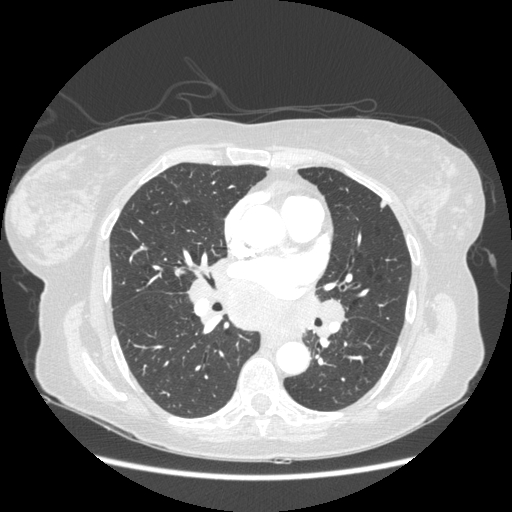
Axial slice 116 of 230 of a chest CT (slice 1 is the lowest), reconstructed with the STANDARD kernel at 120 kVp; 1.25 mm slice thickness and 380 mm image width.
Pulmonary nodule at left=380, top=200, right=385, bottom=208 (box = that reader's outline on this slice), outlined by one of the four readers; longest diameter on this slice 6.6 mm. Ratings by that reader, for the whole nodule: texture 5/5 (solid); margin 4/5; sphericity 3/5 (ovoid); calcification absent; internal structure soft tissue; subtlety 5/5; malignancy likelihood 2/5. Scale key (1–5): texture non-solid→solid, margin indistinct→circumscribed, sphericity linear→round, subtlety extremely subtle→obvious, malignancy likelihood highly unlikely→highly suspicious of cancer. Box edges are in pixels from the top-left corner of the image.